Axial slice 76 of 104 of a chest CT (slice 1 is the lowest), reconstructed with the FC01 kernel at 135 kVp; 3.00 mm slice thickness and 318 mm image width.
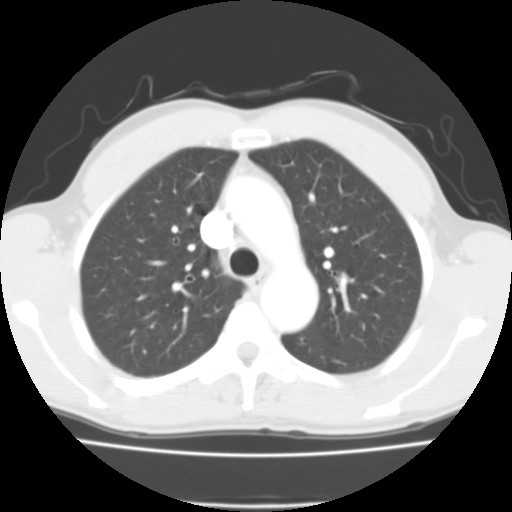
The readers outlined no nodule of 3 mm or more on this slice.